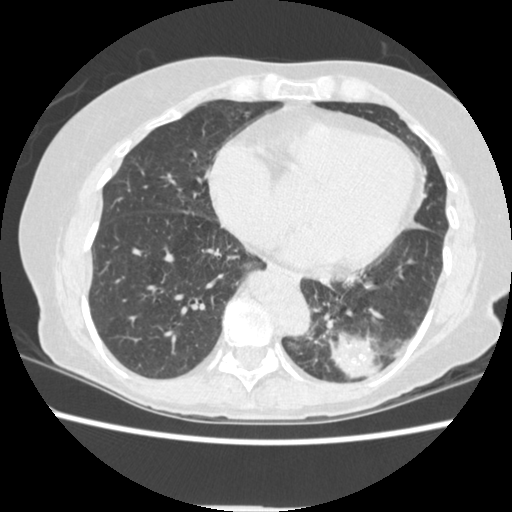
Slice 116/362 of a chest CT, counting up from the lowest; image width 320 mm, slice thickness 1.25 mm. Pulmonary nodule outlined by one of the four readers; box left=329, top=333, right=379, bottom=376 (that reader's outline on this slice); longest diameter on this slice 34.4 mm. Ratings by that reader, for the whole nodule: texture 5/5 (solid); margin 3/5; sphericity 4/5; calcification absent; internal structure soft tissue; subtlety 5/5; malignancy likelihood 4/5. Scale key (1–5): texture non-solid→solid, margin indistinct→circumscribed, sphericity linear→round, subtlety extremely subtle→obvious, malignancy likelihood highly unlikely→highly suspicious of cancer. Box edges are in pixels from the top-left corner of the image.
Scan settings: 120 kVp, STANDARD reconstruction kernel.